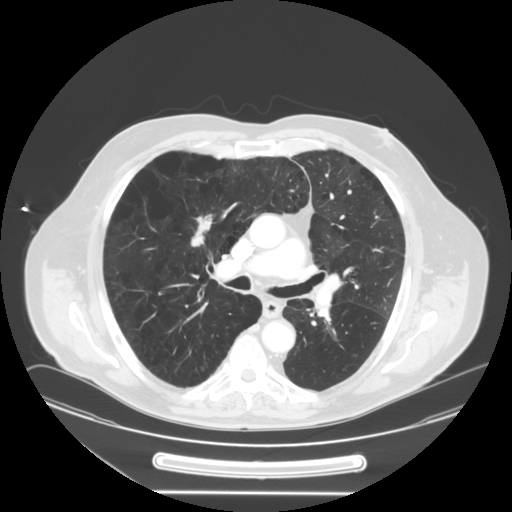
Axial slice 93 of 148 of a chest CT (slice 1 is the lowest), reconstructed with the STANDARD kernel at 120 kVp; 2.50 mm slice thickness and 440 mm image width.
Pulmonary nodule at left=190, top=213, right=213, bottom=248 (box = the union of the readers' outlines on this slice), outlined three times (the source holds two more outlines, not used); median longest diameter on this slice 32.3 mm (readers' outlines 31.9–34.3 mm). Median ratings and the readers' spread, for the whole nodule: texture 5/5 (solid) from all three readers; margin 4/5 at the median of three readers, spread 2/5 to 5/5 (circumscribed); median sphericity 2/5 (readers ranged 2/5 to 3/5 (ovoid)); calcification absent from all three readers; internal structure soft tissue, all three readers agreeing; subtlety 5/5 from all three readers; malignancy likelihood 5/5 at the median of three readers, spread 3–5. Scale key (1–5): texture non-solid→solid, margin indistinct→circumscribed, sphericity linear→round, subtlety extremely subtle→obvious, malignancy likelihood highly unlikely→highly suspicious of cancer. Box edges are in pixels from the top-left corner of the image.